Axial slice 109 of 145 of a chest CT (slice 1 is the lowest), reconstructed with the LUNG kernel at 120 kVp; 2.50 mm slice thickness and 400 mm image width.
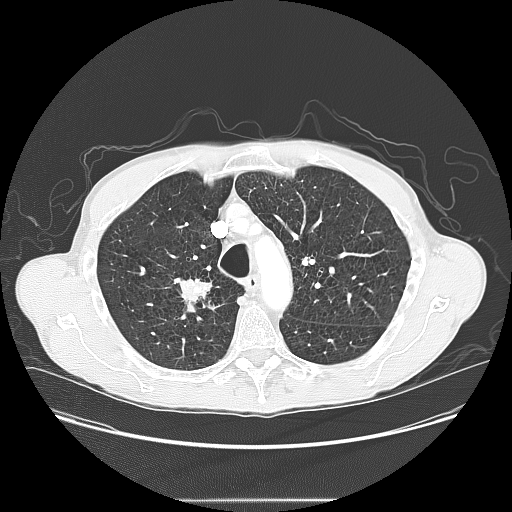
Pulmonary nodule, outlined by all four readers. Box on this slice left=174, top=278, right=214, bottom=313, the union of the readers' outlines on this slice; longest diameter on this slice 30.4 mm on average over the four outlines (29.1–31.2 mm). Ratings, by the readers' most common answer with dissent counted, for the whole nodule: most readers (three of four) put texture at 5/5 (solid), others 4/5 (one); margin 3/5 by two of four readers; the rest gave 2/5 (one), 4/5 (one); sphericity 4/5 by two of four readers; the rest gave 3/5 (ovoid) (one), 5/5 (round) (one); calcification absent, all four readers agreeing; internal structure soft tissue from all four readers; subtlety 5/5 from all four readers; most readers (three of four) put malignancy likelihood at 5/5, others 4/5 (one). Scale key (1–5): texture non-solid→solid, margin indistinct→circumscribed, sphericity linear→round, subtlety extremely subtle→obvious, malignancy likelihood highly unlikely→highly suspicious of cancer. Box edges are in pixels from the top-left corner of the image.